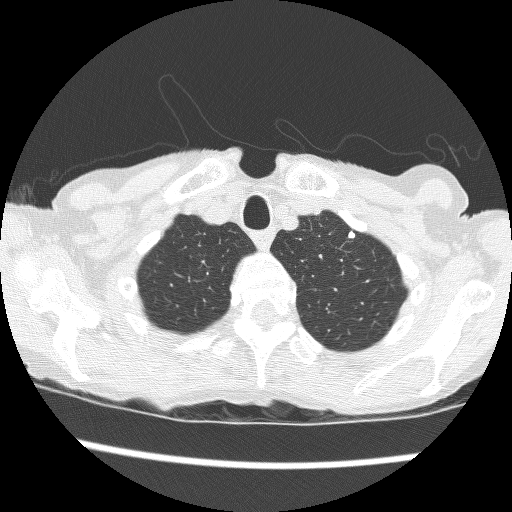
This is axial slice 212 of 240 (slice 1 is the lowest) of a chest CT; the image is 290 mm wide and the slice is 1.25 mm thick. Pulmonary nodule at left=347, top=230, right=356, bottom=239 (box = the union of the readers' outlines on this slice), outlined by all four readers; the four outlines give a longest diameter on this slice between 4.6 and 5.6 mm. The readers' ratings, as ranges where they differ, for the whole nodule: texture 5/5 (solid), all four readers agreeing; margin 5/5 (circumscribed) from all four readers; sphericity from 3/5 (ovoid) to 5/5 (round) across the four readers; calcification: solid calcification (three), absent (one); internal structure soft tissue from all four readers; subtlety rated between 3 and 5 out of 5 by the four readers; malignancy likelihood 1–4/5 (the readers disagree). Scale key (1–5): texture non-solid→solid, margin indistinct→circumscribed, sphericity linear→round, subtlety extremely subtle→obvious, malignancy likelihood highly unlikely→highly suspicious of cancer. Box edges are in pixels from the top-left corner of the image.
Acquired at 120 kVp and reconstructed with the BONE kernel.